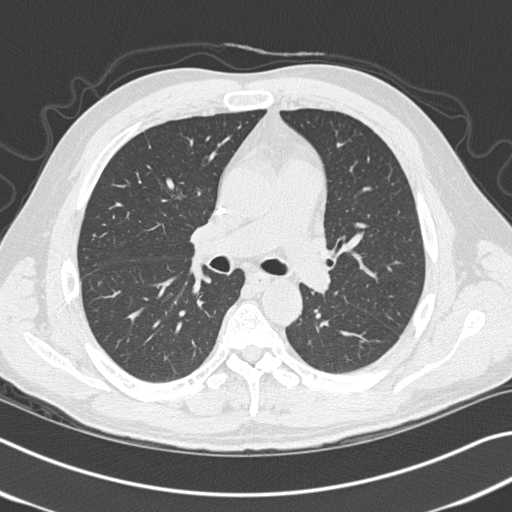
Axial chest CT slice 202 of 327 (counted from the lowest slice); 1.00 mm thick, image width 340 mm. None of the four readers outlined a nodule of 3 mm or more on this slice.
Scan settings: 120 kVp, B45f reconstruction kernel.